Axial chest CT slice 41 of 114 (counted from the lowest slice); tube voltage 120 kVp, convolution kernel STANDARD; slices 2.50 mm thick, image width 360 mm.
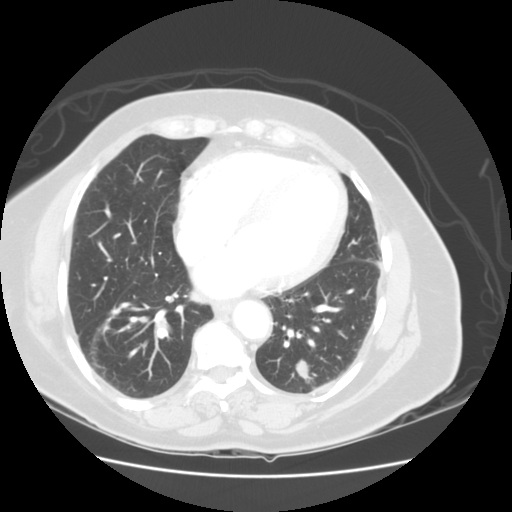
Pulmonary nodule, outlined by three of the four readers. Box on this slice left=295, top=359, right=313, bottom=380, the union of the readers' outlines on this slice; longest diameter on this slice 15.4 mm on average over the three outlines (14.2–16.2 mm). The readers' prevailing ratings and who disagreed, for the whole nodule: texture 5/5 (solid), all three readers agreeing; margin 4/5 by two of three readers; the rest gave 5/5 (circumscribed) (one); sphericity 3/5 (ovoid), all three readers agreeing; calcification absent from all three readers; internal structure soft tissue, all three readers agreeing; subtlety 5/5, all three readers agreeing; malignancy likelihood 5/5 by two of three readers; the rest gave 2/5 (one). Scale key (1–5): texture non-solid→solid, margin indistinct→circumscribed, sphericity linear→round, subtlety extremely subtle→obvious, malignancy likelihood highly unlikely→highly suspicious of cancer. Box edges are in pixels from the top-left corner of the image.